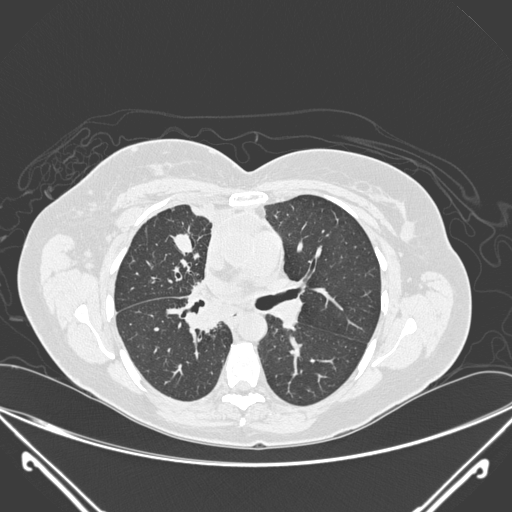
Axial slice 161 of 275 of a chest CT (slice 1 is the lowest), reconstructed with the D kernel at 120 kVp; 1.00 mm slice thickness and 400 mm image width.
Pulmonary nodule at left=171, top=233, right=193, bottom=256 (box = the union of the readers' outlines on this slice), outlined by all four readers; longest diameter on this slice 18.0–21.3 mm across the four outlines. Ratings across the readers, for the whole nodule: texture 5/5 (solid) from all four readers; margin from 3/5 to 5/5 (circumscribed) across the four readers; sphericity from 2/5 to 5/5 (round) across the four readers; calcification: absent (three), central calcification (one); internal structure soft tissue from all four readers; subtlety 5/5 from all four readers; malignancy likelihood rated between 1 and 5 out of 5 by the four readers. Scale key (1–5): texture non-solid→solid, margin indistinct→circumscribed, sphericity linear→round, subtlety extremely subtle→obvious, malignancy likelihood highly unlikely→highly suspicious of cancer. Box edges are in pixels from the top-left corner of the image.